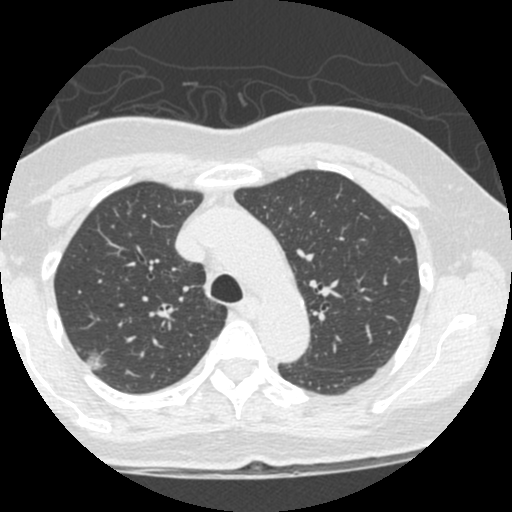
Axial chest CT slice 377 of 490 (counted from the lowest slice); 1.25 mm thick, image width 280 mm. Pulmonary nodule, outlined by three of the four readers. Box on this slice left=83, top=348, right=107, bottom=373, the union of the readers' outlines on this slice; median longest diameter on this slice 12.0 mm (readers' outlines 11.4–15.6 mm). Median ratings and the readers' spread, for the whole nodule: median texture 1/5 (non-solid) (readers ranged 1/5 (non-solid) to 5/5 (solid)); margin 2/5 at the median of three readers, spread 2/5 to 4/5; sphericity 4/5 at the median of three readers, spread 3/5 (ovoid) to 5/5 (round); calcification absent from all three readers; internal structure soft tissue from all three readers; median subtlety 5/5 (readers ranged 1–5); malignancy likelihood 3/5 at the median of three readers, spread 2–5. Scale key (1–5): texture non-solid→solid, margin indistinct→circumscribed, sphericity linear→round, subtlety extremely subtle→obvious, malignancy likelihood highly unlikely→highly suspicious of cancer. Box edges are in pixels from the top-left corner of the image.
Tube voltage 120 kVp; convolution kernel STANDARD.